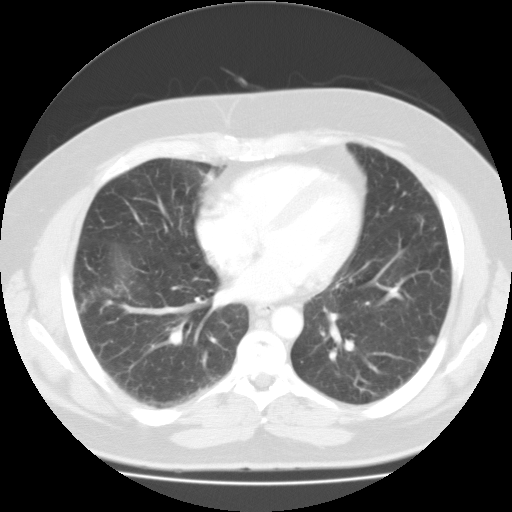
Chest CT, axial plane, 135 kVp, kernel FC01. Slice 47/104 from the bottom of the scan; thickness 3.00 mm; image width 379 mm.
Pulmonary nodule at left=427, top=335, right=436, bottom=345 (box = the union of the readers' outlines on this slice), outlined by all four readers; median longest diameter on this slice 7.7 mm (readers' outlines 6.8–8.3 mm). Ratings, median across the readers with their spread, for the whole nodule: texture 5/5 (solid) from all four readers; margin 4.5/5 at the median of four readers, spread 4/5 to 5/5 (circumscribed); sphericity 5/5 (round) from all four readers; calcification absent, all four readers agreeing; internal structure soft tissue, all four readers agreeing; subtlety 4.5/5 at the median of four readers, spread 4–5; malignancy likelihood 2/5 at the median of four readers, spread 2–4. Scale key (1–5): texture non-solid→solid, margin indistinct→circumscribed, sphericity linear→round, subtlety extremely subtle→obvious, malignancy likelihood highly unlikely→highly suspicious of cancer. Box edges are in pixels from the top-left corner of the image.